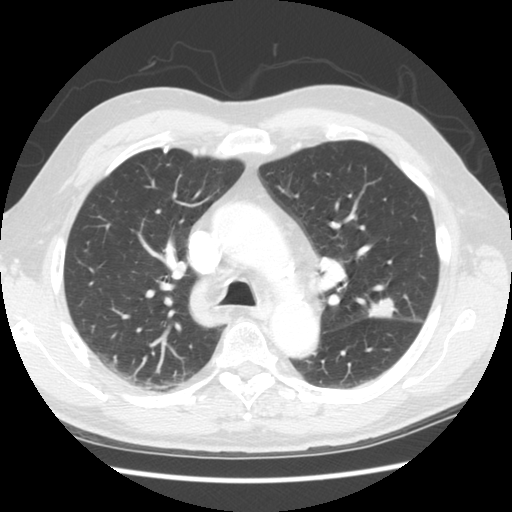
Axial slice 174 of 258 of a chest CT (slice 1 is the lowest), reconstructed with the STANDARD kernel at 120 kVp; 2.50 mm slice thickness and 340 mm image width.
Pulmonary nodule at left=366, top=296, right=397, bottom=319 (box = the union of the readers' outlines on this slice), outlined by all four readers; longest diameter on this slice 19.8 mm on average over the four outlines (19.2–20.5 mm). The readers' prevailing ratings and who disagreed, for the whole nodule: texture 5/5 (solid), all four readers agreeing; margin split among the readers: 3/5 (two), 4/5 (two); sphericity 3/5 (ovoid) by two of four readers; the rest gave 2/5 (one), 4/5 (one); calcification absent, all four readers agreeing; internal structure soft tissue from all four readers; subtlety 5/5, all four readers agreeing; most readers (three of four) put malignancy likelihood at 5/5, others 3/5 (one). Scale key (1–5): texture non-solid→solid, margin indistinct→circumscribed, sphericity linear→round, subtlety extremely subtle→obvious, malignancy likelihood highly unlikely→highly suspicious of cancer. Box edges are in pixels from the top-left corner of the image.